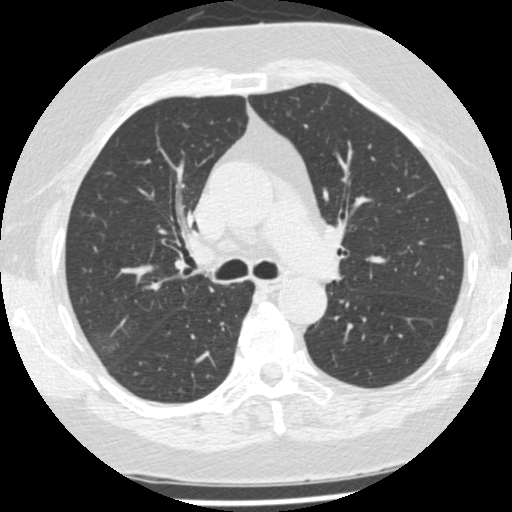
Slice 319/487 of a chest CT, counting up from the lowest; image width 300 mm, slice thickness 1.25 mm. Pulmonary nodule outlined by two of the four readers, one of them on this slice; box left=90, top=333, right=120, bottom=358 (the one reader's outline on this slice); longest diameter on this slice 18.9 mm. Ratings, by the readers' most common answer with dissent counted, for the whole nodule: texture 3/5 (part-solid) from both readers; margin split among the readers: 1/5 (indistinct) (one), 2/5 (one); sphericity 4/5, both readers agreeing; calcification absent from both readers; internal structure soft tissue, both readers agreeing; subtlety 4/5 from both readers; malignancy likelihood split among the readers: 3/5 (one), 4/5 (one). Scale key (1–5): texture non-solid→solid, margin indistinct→circumscribed, sphericity linear→round, subtlety extremely subtle→obvious, malignancy likelihood highly unlikely→highly suspicious of cancer. Box edges are in pixels from the top-left corner of the image.
Scan settings: 120 kVp, STANDARD reconstruction kernel.